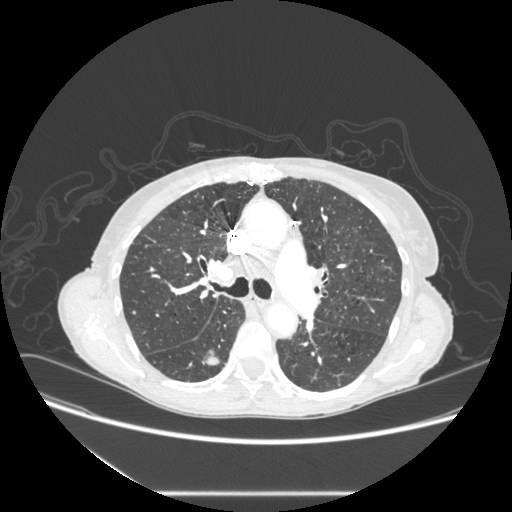
Axial slice 186 of 289 of a chest CT (slice 1 is the lowest), reconstructed with the STANDARD kernel at 120 kVp; 1.25 mm slice thickness and 391 mm image width.
Pulmonary nodule, outlined by all four readers. Box on this slice left=202, top=350, right=220, bottom=366, the union of the readers' outlines on this slice; median longest diameter on this slice 13.4 mm (readers' outlines 10.2–15.3 mm). Median ratings and the readers' spread, for the whole nodule: texture 4.5/5 at the median of four readers, spread 4/5 to 5/5 (solid); margin 4/5 from all four readers; sphericity 3/5 (ovoid) at the median of four readers, spread 3/5 (ovoid) to 5/5 (round); calcification absent from all four readers; internal structure soft tissue from all four readers; subtlety 5/5 at the median of four readers, spread 4–5; malignancy likelihood 4.5/5 at the median of four readers, spread 3–5. Scale key (1–5): texture non-solid→solid, margin indistinct→circumscribed, sphericity linear→round, subtlety extremely subtle→obvious, malignancy likelihood highly unlikely→highly suspicious of cancer. Box edges are in pixels from the top-left corner of the image.